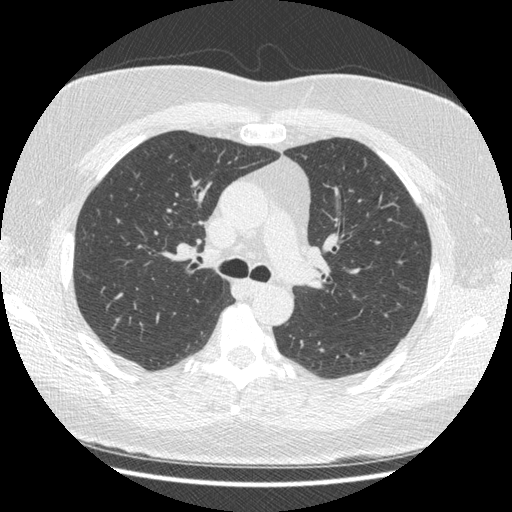
Axial slice 260 of 421 of a chest CT (slice 1 is the lowest), reconstructed with the STANDARD kernel at 120 kVp; 1.25 mm slice thickness and 360 mm image width.
This slice carries no reader outline of a nodule 3 mm or larger.